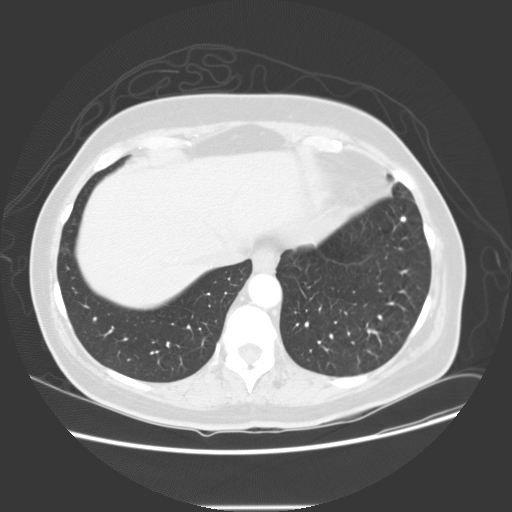
Slice 38/133 of a chest CT, counting up from the lowest; image width 380 mm, slice thickness 2.50 mm. Pulmonary nodule outlined by one of the four readers; box left=399, top=215, right=407, bottom=222 (that reader's outline on this slice); longest diameter on this slice 6.3 mm. Ratings by that reader, for the whole nodule: texture 5/5 (solid); margin 5/5 (circumscribed); sphericity 5/5 (round); calcification solid calcification; internal structure soft tissue; subtlety 4/5; malignancy likelihood 1/5. Scale key (1–5): texture non-solid→solid, margin indistinct→circumscribed, sphericity linear→round, subtlety extremely subtle→obvious, malignancy likelihood highly unlikely→highly suspicious of cancer. Box edges are in pixels from the top-left corner of the image.
Acquired at 120 kVp and reconstructed with the STANDARD kernel.